Chest CT, axial plane, 120 kVp, kernel C. Slice 54/290 from the bottom of the scan; thickness 2.00 mm; image width 349 mm.
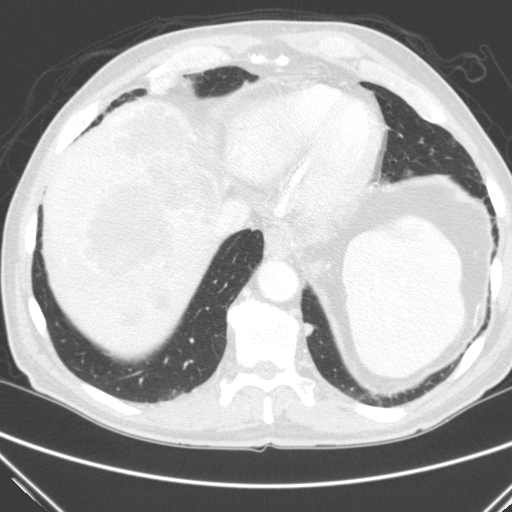
Pulmonary nodule outlined by all four readers; box left=303, top=322, right=314, bottom=337 (the union of the readers' outlines on this slice); longest diameter on this slice 9.0–10.8 mm across the four outlines. Ratings across the readers, for the whole nodule: texture 5/5 (solid) from all four readers; margin from 4/5 to 5/5 (circumscribed) across the four readers; sphericity from 2/5 to 4/5 across the four readers; calcification absent from all four readers; internal structure soft tissue, all four readers agreeing; subtlety rated between 3 and 5 out of 5 by the four readers; malignancy likelihood from 3/5 to 4/5 across the four readers. Scale key (1–5): texture non-solid→solid, margin indistinct→circumscribed, sphericity linear→round, subtlety extremely subtle→obvious, malignancy likelihood highly unlikely→highly suspicious of cancer. Box edges are in pixels from the top-left corner of the image.